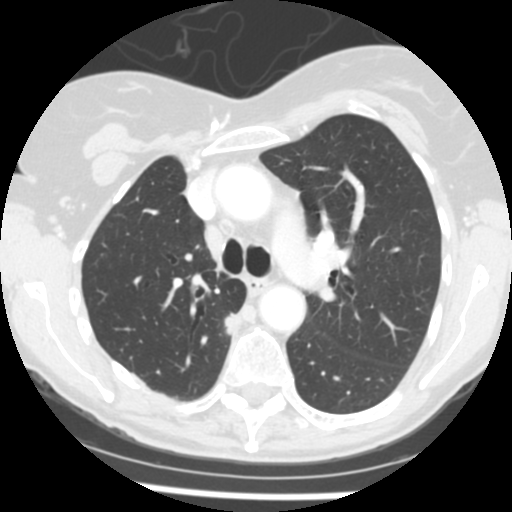
Axial chest CT slice 163 of 245 (counted from the lowest slice); 2.50 mm thick, image width 280 mm. Pulmonary nodule at left=223, top=311, right=243, bottom=336 (box = the union of the readers' outlines on this slice), outlined by all four readers; the four outlines give a longest diameter on this slice between 11.2 and 13.5 mm. The readers' ratings, as ranges where they differ, for the whole nodule: texture 5/5 (solid), all four readers agreeing; margin from 3/5 to 5/5 (circumscribed) across the four readers; sphericity from 2/5 to 5/5 (round) across the four readers; calcification absent from all four readers; internal structure soft tissue from all four readers; subtlety 4–5/5 (the readers disagree); malignancy likelihood rated between 3 and 5 out of 5 by the four readers. Scale key (1–5): texture non-solid→solid, margin indistinct→circumscribed, sphericity linear→round, subtlety extremely subtle→obvious, malignancy likelihood highly unlikely→highly suspicious of cancer. Box edges are in pixels from the top-left corner of the image.
Acquired at 120 kVp and reconstructed with the STANDARD kernel.